One axial slice (120 of 253, counting up from the lowest) of a chest CT acquired at 120 kVp with the STANDARD kernel; the image is 380 mm wide and the slice is 1.25 mm thick.
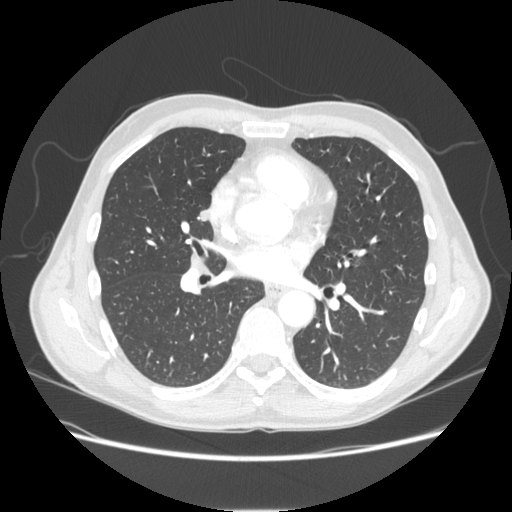
Pulmonary nodule at left=199, top=210, right=209, bottom=221 (box = the union of the readers' outlines on this slice), outlined by all four readers; longest diameter on this slice 8.0–9.1 mm across the four outlines. Ratings across the readers, for the whole nodule: texture 5/5 (solid) from all four readers; margin 5/5 (circumscribed), all four readers agreeing; sphericity from 3/5 (ovoid) to 5/5 (round) across the four readers; calcification absent from all four readers; internal structure soft tissue from all four readers; subtlety rated between 3 and 5 out of 5 by the four readers; malignancy likelihood rated between 2 and 4 out of 5 by the four readers. Scale key (1–5): texture non-solid→solid, margin indistinct→circumscribed, sphericity linear→round, subtlety extremely subtle→obvious, malignancy likelihood highly unlikely→highly suspicious of cancer. Box edges are in pixels from the top-left corner of the image.